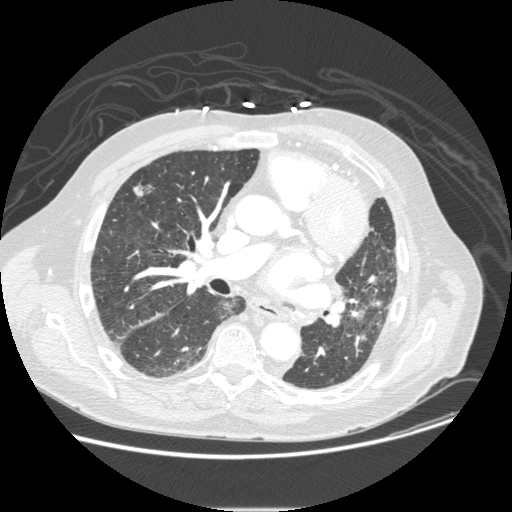
One axial slice (143 of 232, counting up from the lowest) of a chest CT acquired at 120 kVp with the STANDARD kernel; the image is 400 mm wide and the slice is 1.25 mm thick.
Two pulmonary nodules on this slice, listed from the image's left to its right. (1) Pulmonary nodule at left=133, top=183, right=156, bottom=197 (box = the union of the readers' outlines on this slice), outlined by all four readers; longest diameter on this slice 11.2–18.4 mm across the four outlines. The readers' ratings, as ranges where they differ, for the whole nodule: texture from 4/5 to 5/5 (solid) across the four readers; margin from 3/5 to 4/5 across the four readers; sphericity from 3/5 (ovoid) to 4/5 across the four readers; calcification absent, all four readers agreeing; internal structure soft tissue from all four readers; subtlety rated between 4 and 5 out of 5 by the four readers; malignancy likelihood rated between 2 and 4 out of 5 by the four readers. (2) Pulmonary nodule at left=218, top=299, right=237, bottom=314 (box = the union of the readers' outlines on this slice), outlined by three of the four readers; longest diameter on this slice 11.2 mm on average over the three outlines (7.8–15.0 mm). Ratings, by the readers' most common answer with dissent counted, for the whole nodule: texture 1/5 (non-solid) by two of three readers; the rest gave 2/5 (one); most readers (two of three) put margin at 3/5, others 2/5 (one); sphericity split among the readers: 2/5 (one), 3/5 (ovoid) (one), 4/5 (one); calcification absent, all three readers agreeing; internal structure soft tissue from all three readers; most readers (two of three) put subtlety at 4/5, others 3/5 (one); most readers (two of three) put malignancy likelihood at 4/5, others 2/5 (one). Scale key (1–5): texture non-solid→solid, margin indistinct→circumscribed, sphericity linear→round, subtlety extremely subtle→obvious, malignancy likelihood highly unlikely→highly suspicious of cancer. Box edges are in pixels from the top-left corner of the image.